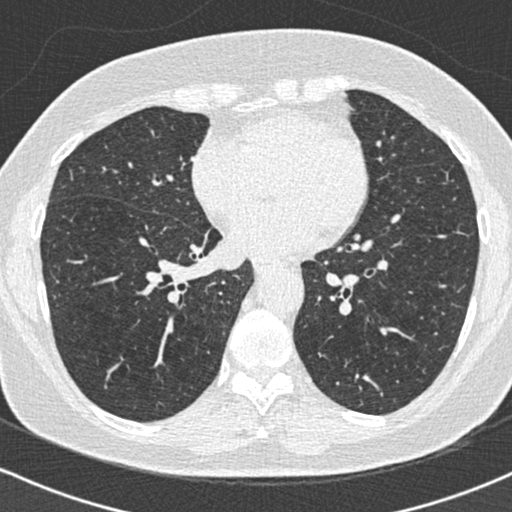
This is axial slice 280 of 672 (slice 1 is the lowest) of a chest CT; the image is 311 mm wide and the slice is 0.60 mm thick. No nodule of 3 mm or larger was outlined by any of the four readers on this slice.
Acquired at 120 kVp and reconstructed with the B30f kernel.